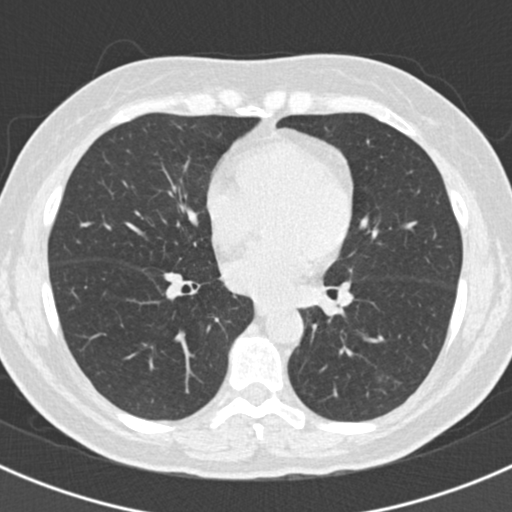
Chest CT, axial plane, 120 kVp, kernel B30f. Slice 94/193 from the bottom of the scan; thickness 2.00 mm; image width 310 mm.
Pulmonary nodule outlined by three of the four readers, one of them on this slice; box left=376, top=375, right=382, bottom=383 (the one reader's outline on this slice); longest diameter on this slice 5.4 mm. The readers' ratings, as ranges where they differ, for the whole nodule: texture from 1/5 (non-solid) to 3/5 (part-solid) across the three readers; margin from 2/5 to 3/5 across the three readers; sphericity from 2/5 to 4/5 across the three readers; calcification absent, all three readers agreeing; internal structure soft tissue from all three readers; subtlety from 2/5 to 5/5 across the three readers; malignancy likelihood 3/5, all three readers agreeing. Scale key (1–5): texture non-solid→solid, margin indistinct→circumscribed, sphericity linear→round, subtlety extremely subtle→obvious, malignancy likelihood highly unlikely→highly suspicious of cancer. Box edges are in pixels from the top-left corner of the image.